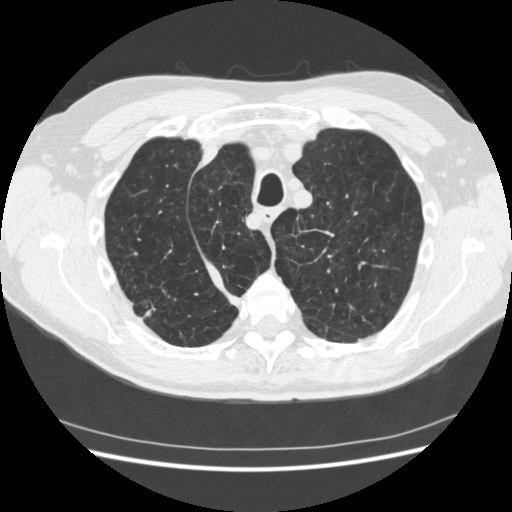
Axial chest CT slice 368 of 481 (counted from the lowest slice); tube voltage 120 kVp, convolution kernel STANDARD; slices 1.25 mm thick, image width 360 mm.
Pulmonary nodule outlined by all four readers, three of them on this slice; box left=135, top=297, right=158, bottom=319 (the union of the readers' outlines on this slice); longest diameter on this slice 11.6 mm on average over the three outlines (6.3–16.9 mm). Ratings, by the readers' most common answer with dissent counted, for the whole nodule: texture 5/5 (solid) by three of four readers; the rest gave 4/5 (one); margin split among the readers: 1/5 (indistinct) (one), 2/5 (one), 3/5 (one), 4/5 (one); sphericity split among the readers: 2/5 (one), 3/5 (ovoid) (one), 4/5 (one), 5/5 (round) (one); calcification absent, all four readers agreeing; internal structure soft tissue from all four readers; subtlety 5/5 from all four readers; most readers (three of four) put malignancy likelihood at 5/5, others 4/5 (one). Scale key (1–5): texture non-solid→solid, margin indistinct→circumscribed, sphericity linear→round, subtlety extremely subtle→obvious, malignancy likelihood highly unlikely→highly suspicious of cancer. Box edges are in pixels from the top-left corner of the image.